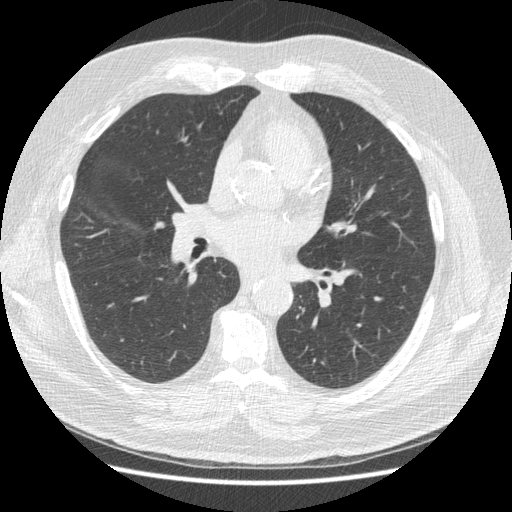
Slice 240/487 of a chest CT, counting up from the lowest; image width 360 mm, slice thickness 1.25 mm. Pulmonary nodule at left=356, top=323, right=362, bottom=327 (box = the union of the readers' outlines on this slice), outlined by all four readers; longest diameter on this slice 3.7 mm on average over the four outlines (3.1–4.4 mm). Ratings, by the readers' most common answer with dissent counted, for the whole nodule: texture 5/5 (solid), all four readers agreeing; margin 5/5 (circumscribed), all four readers agreeing; sphericity 5/5 (round) by two of four readers; the rest gave 3/5 (ovoid) (one), 4/5 (one); calcification solid calcification from all four readers; internal structure soft tissue, all four readers agreeing; most readers (three of four) put subtlety at 5/5, others 4/5 (one); malignancy likelihood 1/5 from all four readers. Scale key (1–5): texture non-solid→solid, margin indistinct→circumscribed, sphericity linear→round, subtlety extremely subtle→obvious, malignancy likelihood highly unlikely→highly suspicious of cancer. Box edges are in pixels from the top-left corner of the image.
Tube voltage 120 kVp; convolution kernel STANDARD.